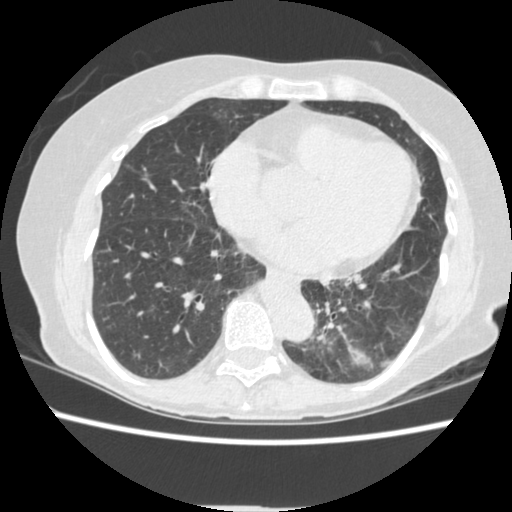
Axial slice 123 of 362 of a chest CT (slice 1 is the lowest), reconstructed with the STANDARD kernel at 120 kVp; 1.25 mm slice thickness and 320 mm image width.
Pulmonary nodule, outlined by one of the four readers. Box on this slice left=349, top=345, right=372, bottom=365, that reader's outline on this slice; longest diameter on this slice 19.0 mm. Ratings by that reader, for the whole nodule: texture 5/5 (solid); margin 3/5; sphericity 4/5; calcification absent; internal structure soft tissue; subtlety 5/5; malignancy likelihood 4/5. Scale key (1–5): texture non-solid→solid, margin indistinct→circumscribed, sphericity linear→round, subtlety extremely subtle→obvious, malignancy likelihood highly unlikely→highly suspicious of cancer. Box edges are in pixels from the top-left corner of the image.